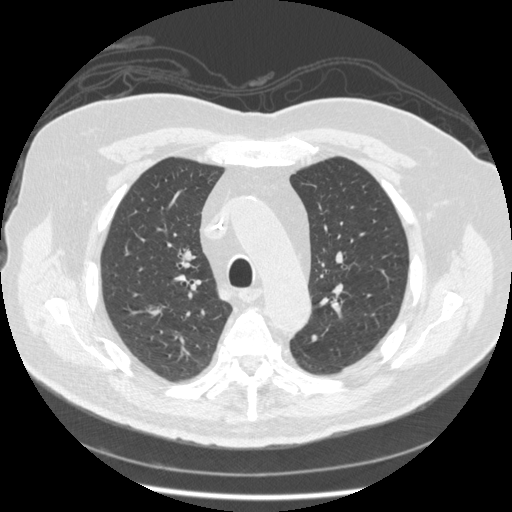
Axial chest CT slice 162 of 238 (counted from the lowest slice); tube voltage 120 kVp, convolution kernel STANDARD; slices 1.25 mm thick, image width 373 mm.
Pulmonary nodule outlined by all four readers; box left=310, top=334, right=318, bottom=342 (the union of the readers' outlines on this slice); median longest diameter on this slice 6.3 mm (readers' outlines 5.9–7.2 mm). Median ratings and the readers' spread, for the whole nodule: median texture 5/5 (solid) (readers ranged 4/5 to 5/5 (solid)); margin 5/5 (circumscribed) from all four readers; sphericity 5/5 (round) at the median of four readers, spread 4/5 to 5/5 (round); calcification absent from all four readers; internal structure soft tissue from all four readers; median subtlety 3/5 (readers ranged 3–5); malignancy likelihood 2.5/5 at the median of four readers, spread 2–3. Scale key (1–5): texture non-solid→solid, margin indistinct→circumscribed, sphericity linear→round, subtlety extremely subtle→obvious, malignancy likelihood highly unlikely→highly suspicious of cancer. Box edges are in pixels from the top-left corner of the image.